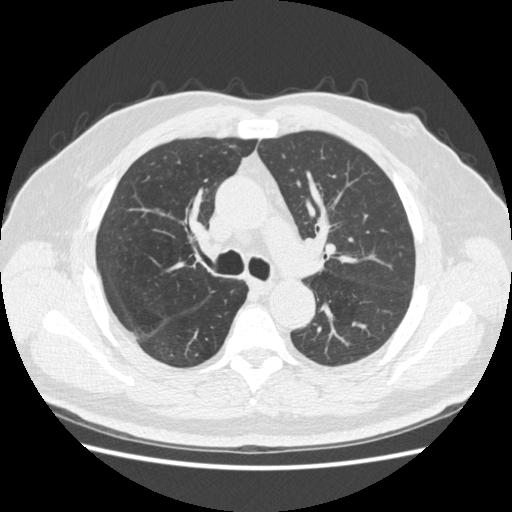
One axial slice (294 of 465, counting up from the lowest) of a chest CT acquired at 120 kVp with the STANDARD kernel; the image is 360 mm wide and the slice is 1.25 mm thick.
No nodule of 3 mm or larger was outlined by any of the four readers on this slice.